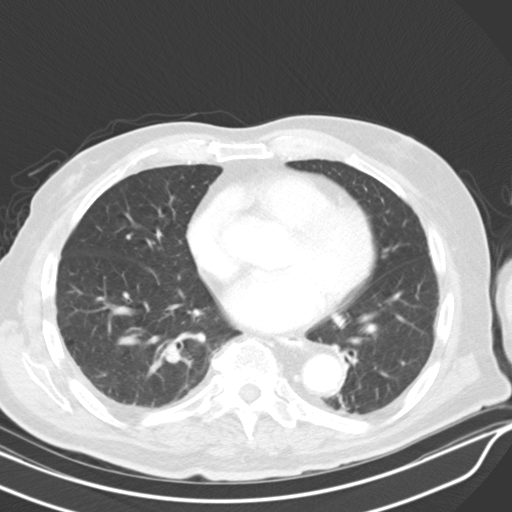
Chest CT, axial plane, 130 kVp, kernel B30s. Slice 225/319 from the bottom of the scan; thickness 4.00 mm; image width 373 mm.
Pulmonary nodule at left=333, top=315, right=345, bottom=328 (box = that reader's outline on this slice), outlined by one of the four readers; longest diameter on this slice 9.8 mm. That reader's ratings, for the whole nodule: texture 4/5; margin 2/5; sphericity 2/5; calcification absent; internal structure soft tissue; subtlety 3/5; malignancy likelihood 3/5. Scale key (1–5): texture non-solid→solid, margin indistinct→circumscribed, sphericity linear→round, subtlety extremely subtle→obvious, malignancy likelihood highly unlikely→highly suspicious of cancer. Box edges are in pixels from the top-left corner of the image.